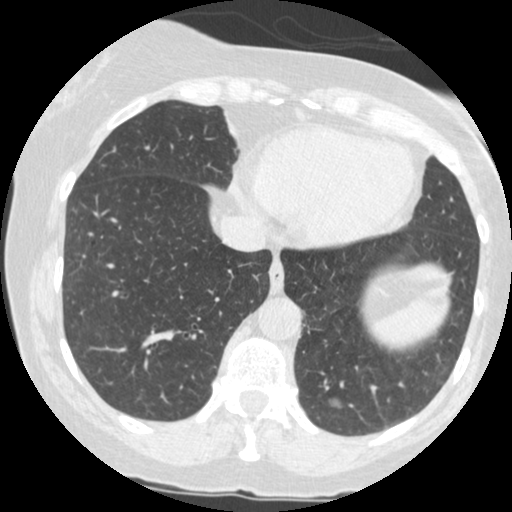
One axial slice (128 of 484, counting up from the lowest) of a chest CT acquired at 120 kVp with the STANDARD kernel; the image is 300 mm wide and the slice is 1.25 mm thick.
Pulmonary nodule at left=328, top=397, right=344, bottom=409 (box = the union of the readers' outlines on this slice), outlined by all four readers; median longest diameter on this slice 8.4 mm (readers' outlines 7.5–10.8 mm). Median ratings and the readers' spread, for the whole nodule: texture 5/5 (solid) from all four readers; margin 5/5 (circumscribed), all four readers agreeing; median sphericity 4/5 (readers ranged 3/5 (ovoid) to 5/5 (round)); calcification absent, all four readers agreeing; internal structure soft tissue from all four readers; subtlety 5/5, all four readers agreeing; malignancy likelihood 4/5 at the median of four readers, spread 2–5. Scale key (1–5): texture non-solid→solid, margin indistinct→circumscribed, sphericity linear→round, subtlety extremely subtle→obvious, malignancy likelihood highly unlikely→highly suspicious of cancer. Box edges are in pixels from the top-left corner of the image.